Axial slice 200 of 250 of a chest CT (slice 1 is the lowest), reconstructed with the BONE kernel at 120 kVp; 1.25 mm slice thickness and 369 mm image width.
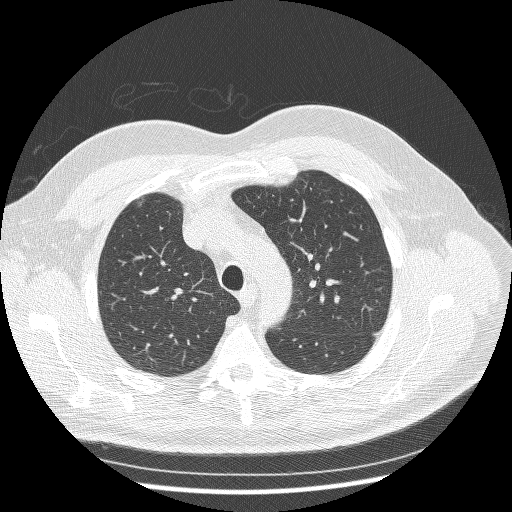
Pulmonary nodule at left=135, top=195, right=147, bottom=208 (box = the union of the readers' outlines on this slice), outlined by three of the four readers; the three outlines give a longest diameter on this slice between 8.4 and 11.0 mm. The readers' ratings, as ranges where they differ, for the whole nodule: texture 1/5 (non-solid) from all three readers; margin from 1/5 (indistinct) to 2/5 across the three readers; sphericity from 2/5 to 3/5 (ovoid) across the three readers; calcification absent from all three readers; internal structure soft tissue, all three readers agreeing; subtlety rated between 1 and 3 out of 5 by the three readers; malignancy likelihood from 3/5 to 4/5 across the three readers. Scale key (1–5): texture non-solid→solid, margin indistinct→circumscribed, sphericity linear→round, subtlety extremely subtle→obvious, malignancy likelihood highly unlikely→highly suspicious of cancer. Box edges are in pixels from the top-left corner of the image.